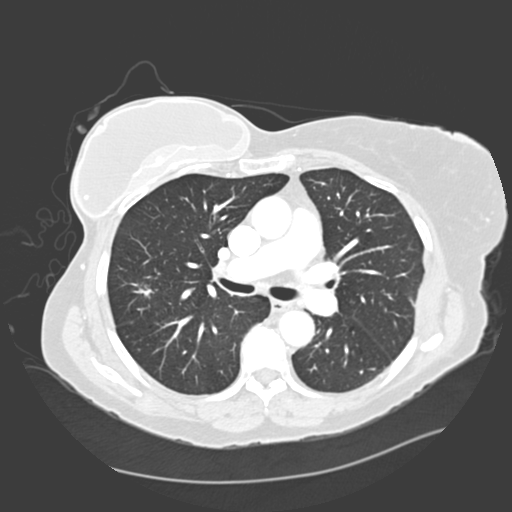
Axial chest CT slice 193 of 328 (counted from the lowest slice); 2.00 mm thick, image width 380 mm. Pulmonary nodule outlined by all four readers, three of them on this slice; box left=133, top=285, right=154, bottom=298 (the union of the readers' outlines on this slice); longest diameter on this slice 11.9 mm on average over the three outlines (4.2–15.7 mm). Ratings, by the readers' most common answer with dissent counted, for the whole nodule: texture 3/5 (part-solid) by two of four readers; the rest gave 4/5 (one), 5/5 (solid) (one); margin 2/5 by two of four readers; the rest gave 3/5 (one), 4/5 (one); most readers (three of four) put sphericity at 3/5 (ovoid), others 2/5 (one); calcification absent, all four readers agreeing; internal structure soft tissue from all four readers; subtlety 5/5 by three of four readers; the rest gave 4/5 (one); malignancy likelihood 4/5 by two of four readers; the rest gave 3/5 (one), 5/5 (one). Scale key (1–5): texture non-solid→solid, margin indistinct→circumscribed, sphericity linear→round, subtlety extremely subtle→obvious, malignancy likelihood highly unlikely→highly suspicious of cancer. Box edges are in pixels from the top-left corner of the image.
Tube voltage 120 kVp; convolution kernel D.